One axial slice (121 of 605, counting up from the lowest) of a chest CT acquired at 120 kVp with the STANDARD kernel; the image is 360 mm wide and the slice is 1.25 mm thick.
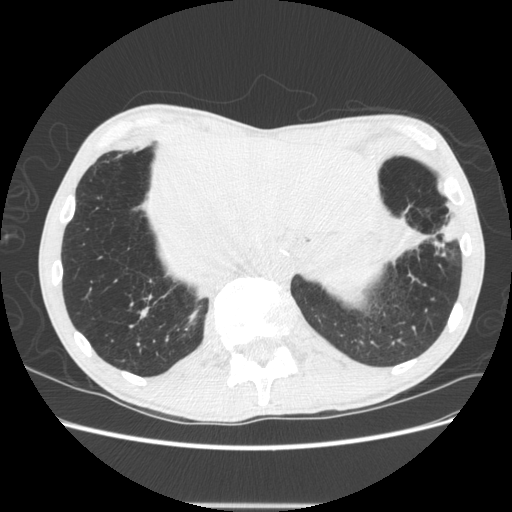
Pulmonary nodule outlined by one of the four readers; box left=440, top=213, right=462, bottom=241 (that reader's outline on this slice); longest diameter on this slice 20.7 mm. Ratings by that reader, for the whole nodule: texture 4/5; margin 4/5; sphericity 2/5; calcification absent; internal structure soft tissue; subtlety 5/5; malignancy likelihood 4/5. Scale key (1–5): texture non-solid→solid, margin indistinct→circumscribed, sphericity linear→round, subtlety extremely subtle→obvious, malignancy likelihood highly unlikely→highly suspicious of cancer. Box edges are in pixels from the top-left corner of the image.